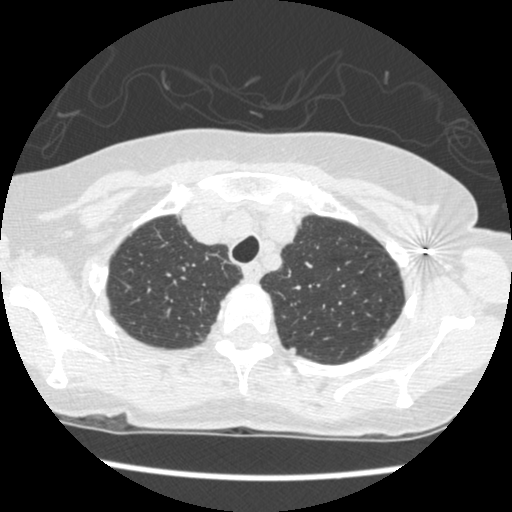
One axial slice (390 of 461, counting up from the lowest) of a chest CT acquired at 120 kVp with the STANDARD kernel; the image is 300 mm wide and the slice is 1.25 mm thick.
Pulmonary nodule outlined by all four readers; box left=288, top=347, right=296, bottom=354 (the union of the readers' outlines on this slice); median longest diameter on this slice 4.6 mm (readers' outlines 4.2–5.0 mm). Median ratings and the readers' spread, for the whole nodule: texture 5/5 (solid), all four readers agreeing; margin 4.5/5 at the median of four readers, spread 4/5 to 5/5 (circumscribed); median sphericity 4.5/5 (readers ranged 3/5 (ovoid) to 5/5 (round)); calcification absent, all four readers agreeing; internal structure soft tissue, all four readers agreeing; median subtlety 3/5 (readers ranged 3–4); median malignancy likelihood 2/5 (readers ranged 1–4). Scale key (1–5): texture non-solid→solid, margin indistinct→circumscribed, sphericity linear→round, subtlety extremely subtle→obvious, malignancy likelihood highly unlikely→highly suspicious of cancer. Box edges are in pixels from the top-left corner of the image.